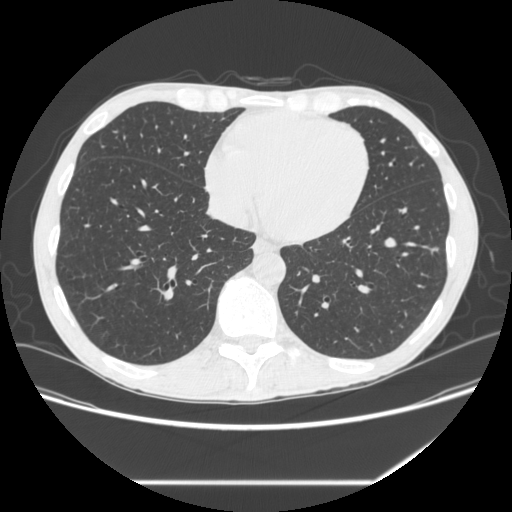
Axial slice 104 of 301 of a chest CT (slice 1 is the lowest), reconstructed with the STANDARD kernel at 120 kVp; 1.25 mm slice thickness and 385 mm image width.
Pulmonary nodule at left=433, top=247, right=438, bottom=250 (box = the one reader's outline on this slice), outlined by all four readers, one of them on this slice; longest diameter on this slice 3.8 mm. The readers' ratings, as ranges where they differ, for the whole nodule: texture from 4/5 to 5/5 (solid) across the four readers; margin from 4/5 to 5/5 (circumscribed) across the four readers; sphericity from 3/5 (ovoid) to 4/5 across the four readers; calcification absent from all four readers; internal structure soft tissue from all four readers; subtlety 2–4/5 (the readers disagree); malignancy likelihood 2/5 from all four readers. Scale key (1–5): texture non-solid→solid, margin indistinct→circumscribed, sphericity linear→round, subtlety extremely subtle→obvious, malignancy likelihood highly unlikely→highly suspicious of cancer. Box edges are in pixels from the top-left corner of the image.